Axial chest CT slice 161 of 220 (counted from the lowest slice); tube voltage 140 kVp, convolution kernel D; slices 1.00 mm thick, image width 394 mm.
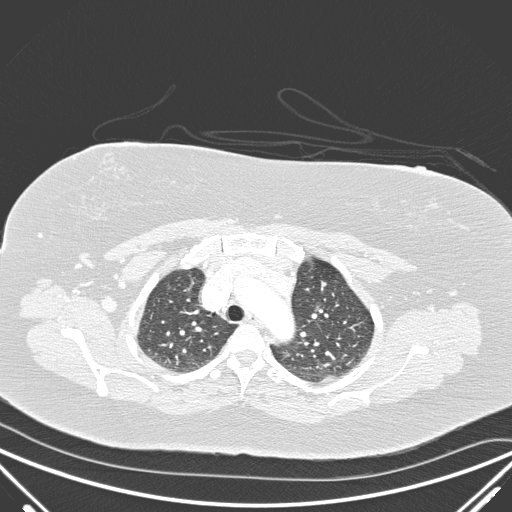
Pulmonary nodule at left=321, top=282, right=327, bottom=287 (box = the union of the readers' outlines on this slice), outlined by all four readers; median longest diameter on this slice 4.4 mm (readers' outlines 3.3–5.2 mm). Median ratings and the readers' spread, for the whole nodule: texture 5/5 (solid) at the median of four readers, spread 4/5 to 5/5 (solid); margin 4/5 at the median of four readers, spread 3/5 to 5/5 (circumscribed); sphericity 4/5 from all four readers; calcification absent from all four readers; internal structure soft tissue from all four readers; subtlety 4/5 at the median of four readers, spread 2–5; malignancy likelihood 2.5/5 at the median of four readers, spread 2–3. Scale key (1–5): texture non-solid→solid, margin indistinct→circumscribed, sphericity linear→round, subtlety extremely subtle→obvious, malignancy likelihood highly unlikely→highly suspicious of cancer. Box edges are in pixels from the top-left corner of the image.